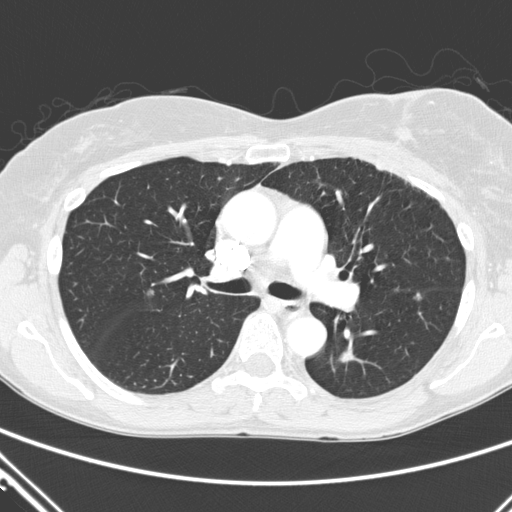
Axial chest CT slice 298 of 411 (counted from the lowest slice); 2.00 mm thick, image width 335 mm. Pulmonary nodule, outlined by two of the four readers. Box on this slice left=340, top=352, right=352, bottom=362, the union of the readers' outlines on this slice; longest diameter on this slice 8.3 mm on average over the two outlines (8.2–8.4 mm). Ratings, by the readers' most common answer with dissent counted, for the whole nodule: texture split among the readers: 3/5 (part-solid) (one), 4/5 (one); margin 2/5, both readers agreeing; sphericity 3/5 (ovoid), both readers agreeing; calcification absent from both readers; internal structure soft tissue from both readers; subtlety 3/5, both readers agreeing; malignancy likelihood split among the readers: 1/5 (one), 3/5 (one). Scale key (1–5): texture non-solid→solid, margin indistinct→circumscribed, sphericity linear→round, subtlety extremely subtle→obvious, malignancy likelihood highly unlikely→highly suspicious of cancer. Box edges are in pixels from the top-left corner of the image.
Scan settings: 120 kVp, D reconstruction kernel.